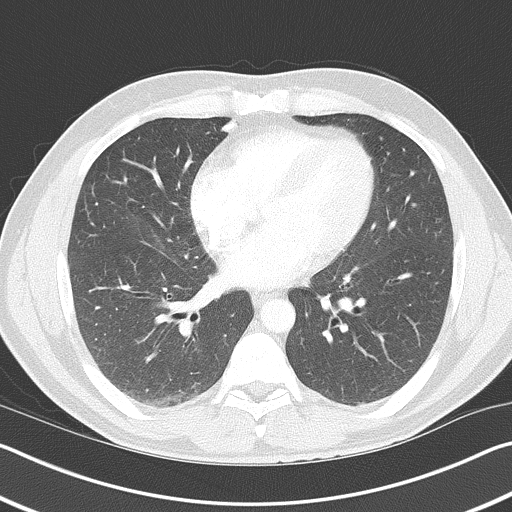
This is axial slice 204 of 368 (slice 1 is the lowest) of a chest CT; the image is 338 mm wide and the slice is 2.00 mm thick. Pulmonary nodule, outlined by one of the four readers. Box on this slice left=220, top=121, right=236, bottom=133, that reader's outline on this slice; longest diameter on this slice 11.5 mm. Ratings by that reader, for the whole nodule: texture 5/5 (solid); margin 5/5 (circumscribed); sphericity 5/5 (round); calcification solid calcification; internal structure soft tissue; subtlety 5/5; malignancy likelihood 1/5. Scale key (1–5): texture non-solid→solid, margin indistinct→circumscribed, sphericity linear→round, subtlety extremely subtle→obvious, malignancy likelihood highly unlikely→highly suspicious of cancer. Box edges are in pixels from the top-left corner of the image.
Acquired at 120 kVp and reconstructed with the B70f kernel.